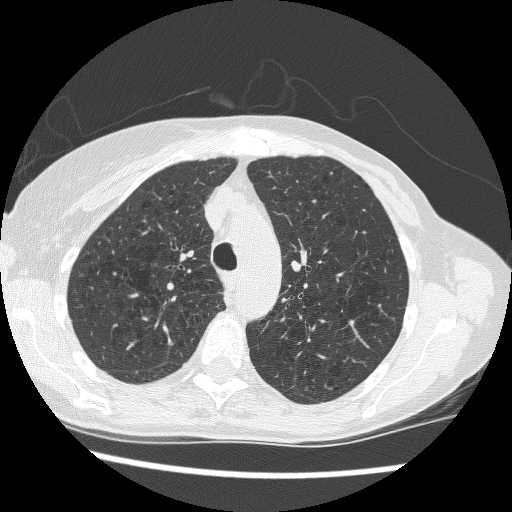
Axial chest CT slice 193 of 257 (counted from the lowest slice); 1.25 mm thick, image width 321 mm. No nodule 3 mm or larger was outlined here by any reader.
Tube voltage 120 kVp; convolution kernel BONE.